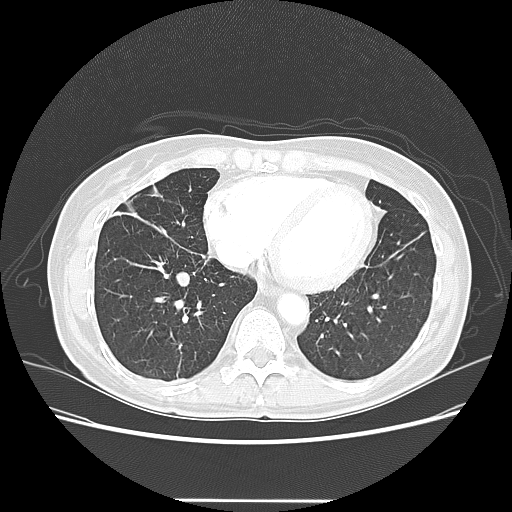
This is axial slice 52 of 133 (slice 1 is the lowest) of a chest CT; the image is 360 mm wide and the slice is 2.50 mm thick. Pulmonary nodule outlined by all four readers; box left=175, top=271, right=190, bottom=288 (the union of the readers' outlines on this slice); longest diameter on this slice 11.1–13.0 mm across the four outlines. The readers' ratings, as ranges where they differ, for the whole nodule: texture 5/5 (solid), all four readers agreeing; margin from 4/5 to 5/5 (circumscribed) across the four readers; sphericity from 4/5 to 5/5 (round) across the four readers; calcification absent, all four readers agreeing; internal structure soft tissue from all four readers; subtlety rated between 4 and 5 out of 5 by the four readers; malignancy likelihood 3–5/5 (the readers disagree). Scale key (1–5): texture non-solid→solid, margin indistinct→circumscribed, sphericity linear→round, subtlety extremely subtle→obvious, malignancy likelihood highly unlikely→highly suspicious of cancer. Box edges are in pixels from the top-left corner of the image.
Scan settings: 120 kVp, LUNG reconstruction kernel.